Chest CT, axial plane, 120 kVp, kernel BONE. Slice 215/240 from the bottom of the scan; thickness 1.25 mm; image width 309 mm.
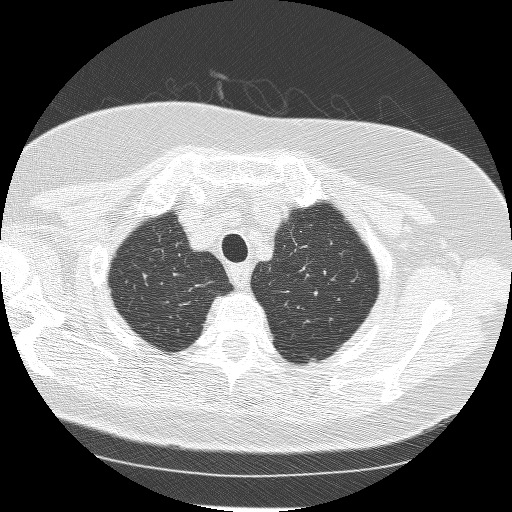
Pulmonary nodule, outlined by one of the four readers. Box on this slice left=309, top=357, right=316, bottom=361, that reader's outline on this slice; longest diameter on this slice 4.4 mm. That reader's ratings, for the whole nodule: texture 5/5 (solid); margin 5/5 (circumscribed); sphericity 3/5 (ovoid); calcification absent; internal structure soft tissue; subtlety 4/5; malignancy likelihood 3/5. Scale key (1–5): texture non-solid→solid, margin indistinct→circumscribed, sphericity linear→round, subtlety extremely subtle→obvious, malignancy likelihood highly unlikely→highly suspicious of cancer. Box edges are in pixels from the top-left corner of the image.